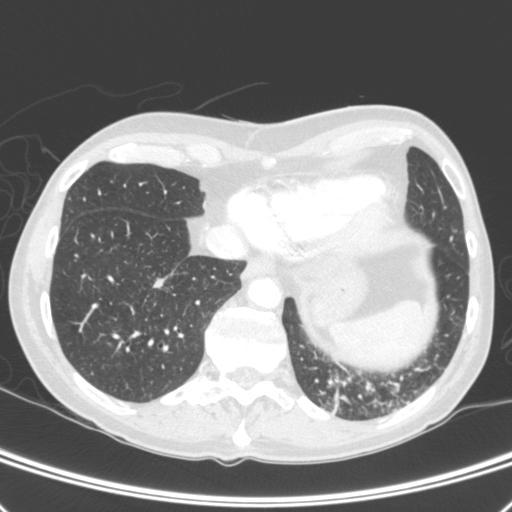
Axial chest CT slice 96 of 392 (counted from the lowest slice); tube voltage 120 kVp, convolution kernel C; slices 1.50 mm thick, image width 327 mm.
Pulmonary nodule outlined by three of the four readers; box left=153, top=279, right=164, bottom=288 (the union of the readers' outlines on this slice); median longest diameter on this slice 8.7 mm (readers' outlines 7.8–8.7 mm). Ratings, median across the readers with their spread, for the whole nodule: texture 5/5 (solid), all three readers agreeing; margin 5/5 (circumscribed) at the median of three readers, spread 3/5 to 5/5 (circumscribed); sphericity 3/5 (ovoid), all three readers agreeing; calcification absent from all three readers; internal structure soft tissue from all three readers; median subtlety 4/5 (readers ranged 4–5); malignancy likelihood 2/5 at the median of three readers, spread 2–4. Scale key (1–5): texture non-solid→solid, margin indistinct→circumscribed, sphericity linear→round, subtlety extremely subtle→obvious, malignancy likelihood highly unlikely→highly suspicious of cancer. Box edges are in pixels from the top-left corner of the image.